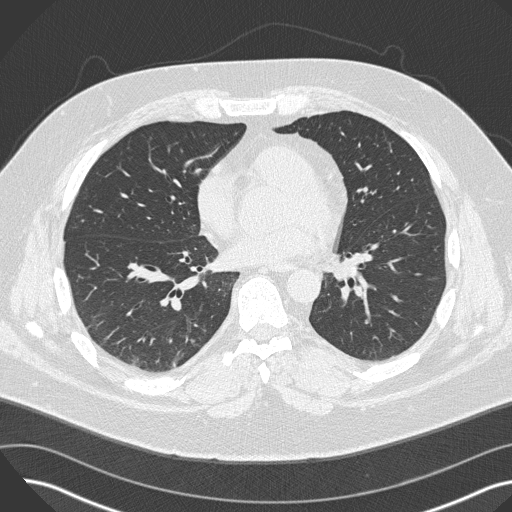
Axial chest CT slice 159 of 341 (counted from the lowest slice); tube voltage 120 kVp, convolution kernel B45f; slices 1.00 mm thick, image width 380 mm.
None of the four readers outlined a nodule of 3 mm or more on this slice.